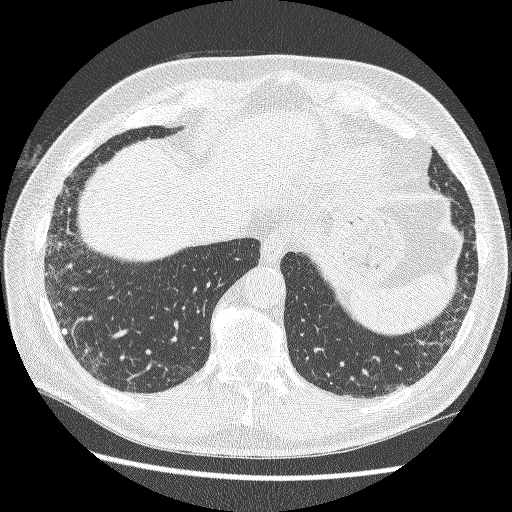
Axial chest CT slice 68 of 264 (counted from the lowest slice); tube voltage 120 kVp, convolution kernel BONE; slices 1.25 mm thick, image width 360 mm.
Two pulmonary nodules on this slice, listed from the image's left to its right. (1) Pulmonary nodule at left=61, top=327, right=68, bottom=335 (box = the union of the readers' outlines on this slice), outlined by all four readers; longest diameter on this slice 5.5 mm on average over the four outlines (4.5–6.0 mm). Ratings, by the readers' most common answer with dissent counted, for the whole nodule: texture 5/5 (solid) from all four readers; margin 5/5 (circumscribed) from all four readers; sphericity split among the readers: 4/5 (two), 5/5 (round) (two); calcification solid calcification from all four readers; internal structure soft tissue, all four readers agreeing; subtlety 3/5 by three of four readers; the rest gave 5/5 (one); malignancy likelihood 1/5, all four readers agreeing. (2) Pulmonary nodule outlined by all four readers; box left=68, top=208, right=71, bottom=213 (the union of the readers' outlines on this slice); median longest diameter on this slice 3.0 mm (readers' outlines 2.5–4.1 mm). Median ratings and the readers' spread, for the whole nodule: texture 5/5 (solid) from all four readers; median margin 5/5 (circumscribed) (readers ranged 4/5 to 5/5 (circumscribed)); median sphericity 3/5 (ovoid) (readers ranged 2/5 to 5/5 (round)); calcification: solid calcification (three), absent (one); internal structure soft tissue from all four readers; median subtlety 3/5 (readers ranged 1–5); malignancy likelihood 1/5, all four readers agreeing. Scale key (1–5): texture non-solid→solid, margin indistinct→circumscribed, sphericity linear→round, subtlety extremely subtle→obvious, malignancy likelihood highly unlikely→highly suspicious of cancer. Box edges are in pixels from the top-left corner of the image.